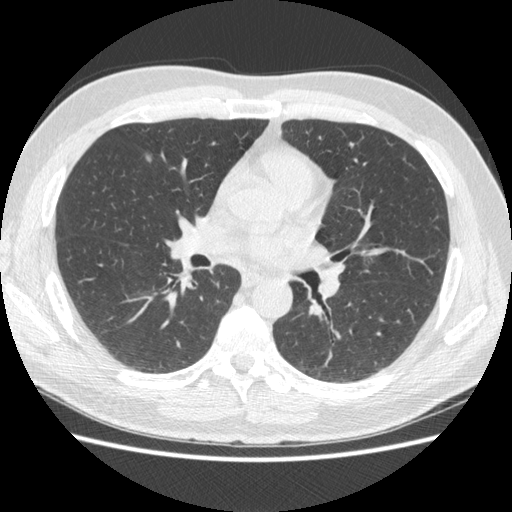
Chest CT, axial plane, 120 kVp, kernel STANDARD. Slice 270/477 from the bottom of the scan; thickness 1.25 mm; image width 360 mm.
Pulmonary nodule outlined by three of the four readers; box left=144, top=150, right=153, bottom=163 (the union of the readers' outlines on this slice); longest diameter on this slice 6.6–10.4 mm across the three outlines. Ratings across the readers, for the whole nodule: texture 5/5 (solid), all three readers agreeing; margin from 4/5 to 5/5 (circumscribed) across the three readers; sphericity from 2/5 to 5/5 (round) across the three readers; calcification absent from all three readers; internal structure soft tissue, all three readers agreeing; subtlety from 3/5 to 5/5 across the three readers; malignancy likelihood 2–3/5 (the readers disagree). Scale key (1–5): texture non-solid→solid, margin indistinct→circumscribed, sphericity linear→round, subtlety extremely subtle→obvious, malignancy likelihood highly unlikely→highly suspicious of cancer. Box edges are in pixels from the top-left corner of the image.